Axial slice 401 of 481 of a chest CT (slice 1 is the lowest), reconstructed with the STANDARD kernel at 120 kVp; 1.25 mm slice thickness and 380 mm image width.
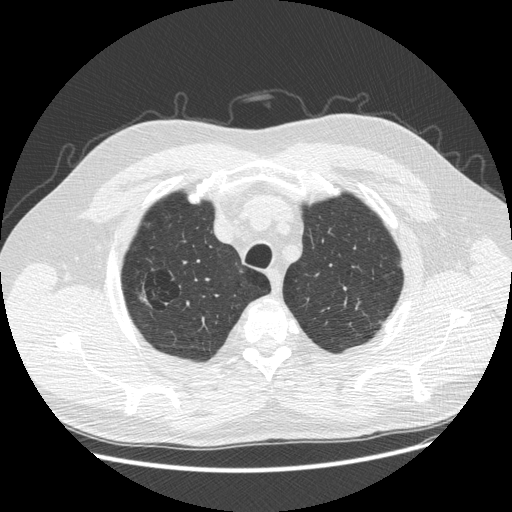
Pulmonary nodule at left=138, top=292, right=147, bottom=302 (box = the one reader's outline on this slice), outlined by two of the four readers, one of them on this slice; longest diameter on this slice 8.5 mm. The readers' ratings, as ranges where they differ, for the whole nodule: texture 1/5 (non-solid), both readers agreeing; margin from 1/5 (indistinct) to 2/5 across the two readers; sphericity from 3/5 (ovoid) to 5/5 (round) across the two readers; calcification absent, both readers agreeing; internal structure soft tissue from both readers; subtlety 1–2/5 (the readers disagree); malignancy likelihood 2–4/5 (the readers disagree). Scale key (1–5): texture non-solid→solid, margin indistinct→circumscribed, sphericity linear→round, subtlety extremely subtle→obvious, malignancy likelihood highly unlikely→highly suspicious of cancer. Box edges are in pixels from the top-left corner of the image.